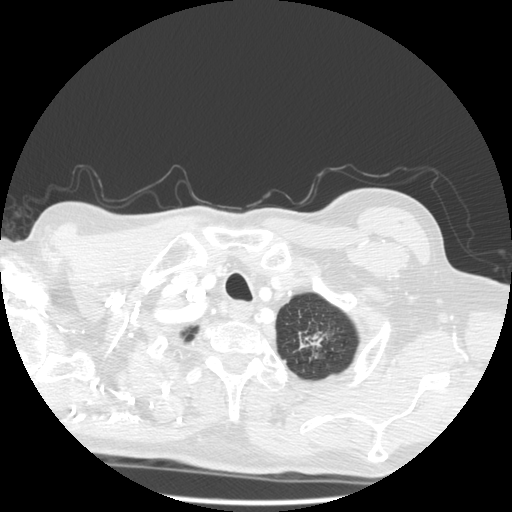
Axial slice 476 of 501 of a chest CT (slice 1 is the lowest), reconstructed with the STANDARD kernel at 140 kVp; 1.25 mm slice thickness and 360 mm image width.
Pulmonary nodule at left=298, top=332, right=327, bottom=350 (box = the union of the readers' outlines on this slice), outlined by three of the four readers, two of them on this slice; the two outlines give a longest diameter on this slice between 16.1 and 22.7 mm. Ratings across the readers, for the whole nodule: texture from 4/5 to 5/5 (solid) across the three readers; margin from 1/5 (indistinct) to 5/5 (circumscribed) across the three readers; sphericity from 2/5 to 5/5 (round) across the three readers; calcification absent from all three readers; internal structure soft tissue, all three readers agreeing; subtlety 5/5, all three readers agreeing; malignancy likelihood 4–5/5 (the readers disagree). Scale key (1–5): texture non-solid→solid, margin indistinct→circumscribed, sphericity linear→round, subtlety extremely subtle→obvious, malignancy likelihood highly unlikely→highly suspicious of cancer. Box edges are in pixels from the top-left corner of the image.